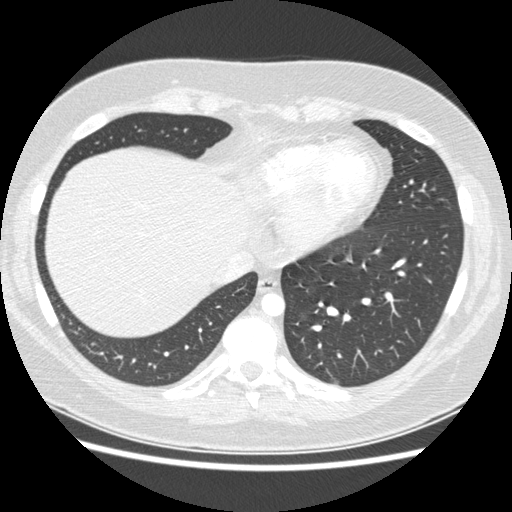
One axial slice (76 of 238, counting up from the lowest) of a chest CT acquired at 120 kVp with the STANDARD kernel; the image is 360 mm wide and the slice is 1.25 mm thick.
Pulmonary nodule outlined by two of the four readers; box left=333, top=379, right=338, bottom=383 (the union of the readers' outlines on this slice); longest diameter on this slice 3.8 mm on average over the two outlines (3.1–4.5 mm). Ratings, by the readers' most common answer with dissent counted, for the whole nodule: texture 1/5 (non-solid), both readers agreeing; margin split among the readers: 2/5 (one), 3/5 (one); sphericity split among the readers: 3/5 (ovoid) (one), 4/5 (one); calcification absent from both readers; internal structure soft tissue, both readers agreeing; subtlety split among the readers: 2/5 (one), 4/5 (one); malignancy likelihood split among the readers: 2/5 (one), 3/5 (one). Scale key (1–5): texture non-solid→solid, margin indistinct→circumscribed, sphericity linear→round, subtlety extremely subtle→obvious, malignancy likelihood highly unlikely→highly suspicious of cancer. Box edges are in pixels from the top-left corner of the image.